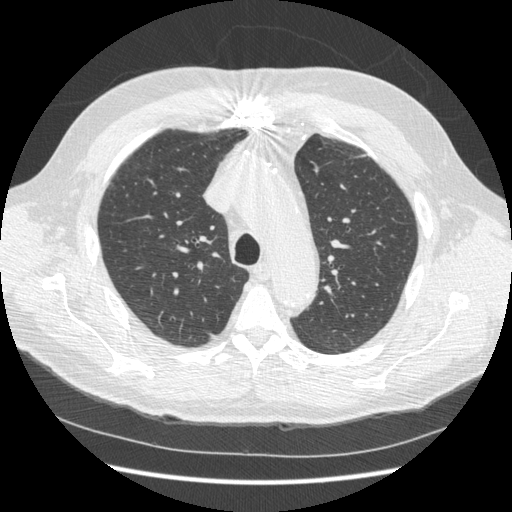
One axial slice (257 of 369, counting up from the lowest) of a chest CT acquired at 120 kVp with the STANDARD kernel; the image is 360 mm wide and the slice is 1.25 mm thick.
Pulmonary nodule outlined by one of the four readers; box left=209, top=333, right=216, bottom=340 (that reader's outline on this slice); longest diameter on this slice 6.0 mm. That reader's ratings, for the whole nodule: texture 5/5 (solid); margin 1/5 (indistinct); sphericity 3/5 (ovoid); calcification absent; internal structure soft tissue; subtlety 5/5; malignancy likelihood 2/5. Scale key (1–5): texture non-solid→solid, margin indistinct→circumscribed, sphericity linear→round, subtlety extremely subtle→obvious, malignancy likelihood highly unlikely→highly suspicious of cancer. Box edges are in pixels from the top-left corner of the image.